Chest CT, axial plane, 120 kVp, kernel B45f. Slice 122/250 from the bottom of the scan; thickness 1.00 mm; image width 290 mm.
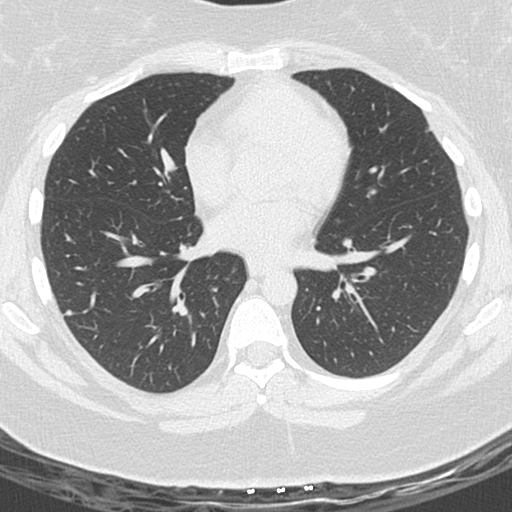
Pulmonary nodule outlined by three of the four readers; box left=65, top=310, right=73, bottom=316 (the union of the readers' outlines on this slice); longest diameter on this slice 4.0–4.6 mm across the three outlines. Ratings across the readers, for the whole nodule: texture from 4/5 to 5/5 (solid) across the three readers; margin from 3/5 to 4/5 across the three readers; sphericity from 4/5 to 5/5 (round) across the three readers; calcification absent from all three readers; internal structure soft tissue, all three readers agreeing; subtlety from 2/5 to 4/5 across the three readers; malignancy likelihood from 3/5 to 4/5 across the three readers. Scale key (1–5): texture non-solid→solid, margin indistinct→circumscribed, sphericity linear→round, subtlety extremely subtle→obvious, malignancy likelihood highly unlikely→highly suspicious of cancer. Box edges are in pixels from the top-left corner of the image.